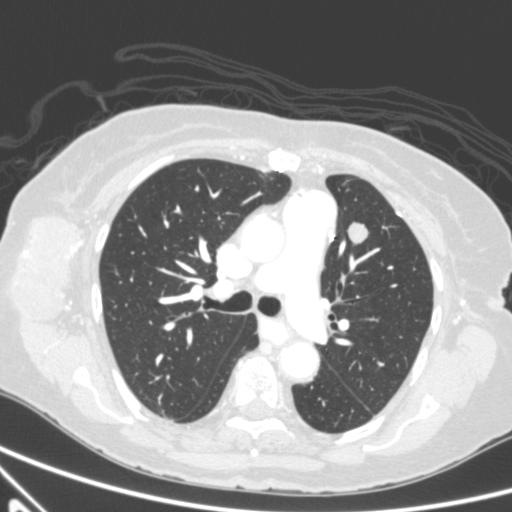
This is axial slice 362 of 590 (slice 1 is the lowest) of a chest CT; the image is 321 mm wide and the slice is 0.90 mm thick. Pulmonary nodule, outlined by all four readers. Box on this slice left=347, top=222, right=369, bottom=245, the union of the readers' outlines on this slice; median longest diameter on this slice 14.6 mm (readers' outlines 14.4–14.9 mm). Ratings, median across the readers with their spread, for the whole nodule: texture 5/5 (solid) from all four readers; median margin 4/5 (readers ranged 3/5 to 5/5 (circumscribed)); sphericity 3.5/5 at the median of four readers, spread 3/5 (ovoid) to 4/5; calcification absent, all four readers agreeing; internal structure soft tissue, all four readers agreeing; median subtlety 5/5 (readers ranged 4–5); median malignancy likelihood 4/5 (readers ranged 3–5). Scale key (1–5): texture non-solid→solid, margin indistinct→circumscribed, sphericity linear→round, subtlety extremely subtle→obvious, malignancy likelihood highly unlikely→highly suspicious of cancer. Box edges are in pixels from the top-left corner of the image.
Tube voltage 120 kVp; convolution kernel B.